One axial slice (193 of 280, counting up from the lowest) of a chest CT acquired at 120 kVp with the B kernel; the image is 346 mm wide and the slice is 2.00 mm thick.
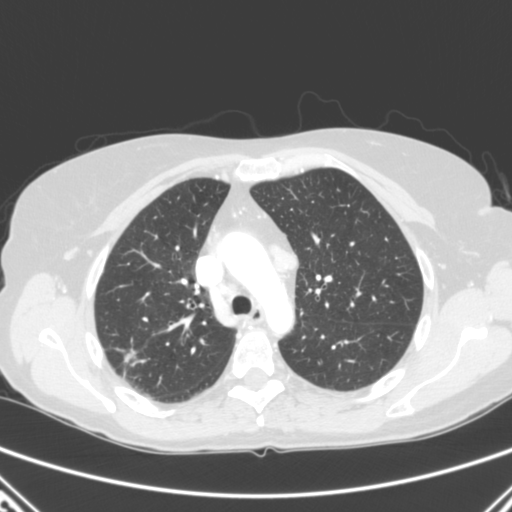
Pulmonary nodule at left=115, top=339, right=138, bottom=375 (box = the union of the readers' outlines on this slice), outlined three times (the source holds two more outlines, not used); median longest diameter on this slice 10.7 mm (readers' outlines 9.7–25.1 mm). Ratings, median across the readers with their spread, for the whole nodule: texture 5/5 (solid) at the median of three readers, spread 4/5 to 5/5 (solid); median margin 3/5 (readers ranged 3/5 to 4/5); median sphericity 3/5 (ovoid) (readers ranged 2/5 to 5/5 (round)); calcification absent from all three readers; internal structure soft tissue from all three readers; subtlety 5/5 from all three readers; median malignancy likelihood 5/5 (readers ranged 4–5). Scale key (1–5): texture non-solid→solid, margin indistinct→circumscribed, sphericity linear→round, subtlety extremely subtle→obvious, malignancy likelihood highly unlikely→highly suspicious of cancer. Box edges are in pixels from the top-left corner of the image.